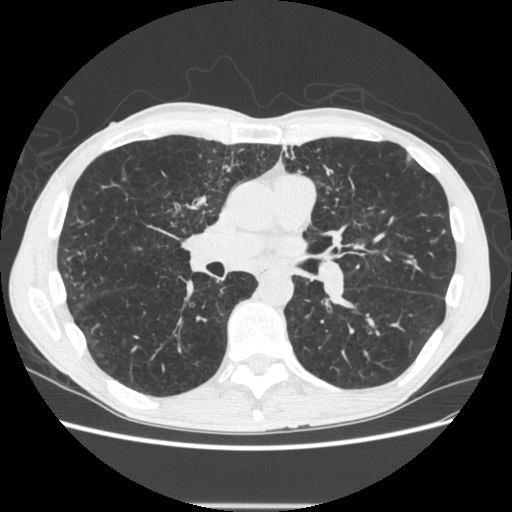
This is axial slice 330 of 605 (slice 1 is the lowest) of a chest CT; the image is 360 mm wide and the slice is 1.25 mm thick. Pulmonary nodule at left=407, top=154, right=412, bottom=162 (box = the union of the readers' outlines on this slice), outlined by all four readers; longest diameter on this slice 1.6–5.4 mm across the four outlines. The readers' ratings, as ranges where they differ, for the whole nodule: texture 5/5 (solid) from all four readers; margin from 4/5 to 5/5 (circumscribed) across the four readers; sphericity from 3/5 (ovoid) to 5/5 (round) across the four readers; calcification absent from all four readers; internal structure soft tissue from all four readers; subtlety 4/5 from all four readers; malignancy likelihood from 1/5 to 3/5 across the four readers. Scale key (1–5): texture non-solid→solid, margin indistinct→circumscribed, sphericity linear→round, subtlety extremely subtle→obvious, malignancy likelihood highly unlikely→highly suspicious of cancer. Box edges are in pixels from the top-left corner of the image.
Acquired at 120 kVp and reconstructed with the STANDARD kernel.